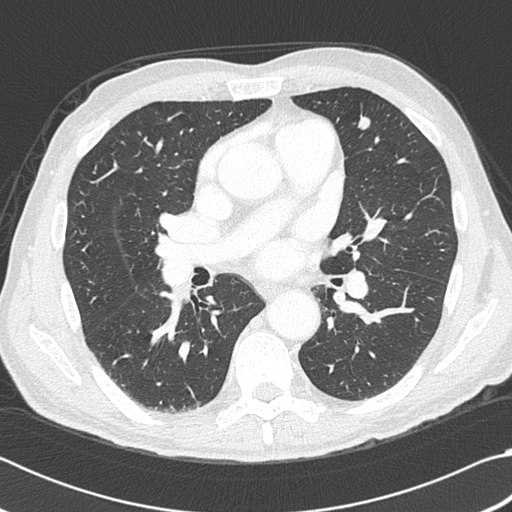
Axial chest CT slice 217 of 383 (counted from the lowest slice); 1.00 mm thick, image width 340 mm. Pulmonary nodule outlined by all four readers; box left=357, top=117, right=371, bottom=131 (the union of the readers' outlines on this slice); median longest diameter on this slice 10.4 mm (readers' outlines 8.1–10.9 mm). Median ratings and the readers' spread, for the whole nodule: texture 5/5 (solid), all four readers agreeing; margin 5/5 (circumscribed) at the median of four readers, spread 4/5 to 5/5 (circumscribed); sphericity 4.5/5 at the median of four readers, spread 3/5 (ovoid) to 5/5 (round); calcification absent from all four readers; internal structure soft tissue, all four readers agreeing; median subtlety 5/5 (readers ranged 4–5); median malignancy likelihood 2.5/5 (readers ranged 2–5). Scale key (1–5): texture non-solid→solid, margin indistinct→circumscribed, sphericity linear→round, subtlety extremely subtle→obvious, malignancy likelihood highly unlikely→highly suspicious of cancer. Box edges are in pixels from the top-left corner of the image.
Tube voltage 120 kVp; convolution kernel B45f.